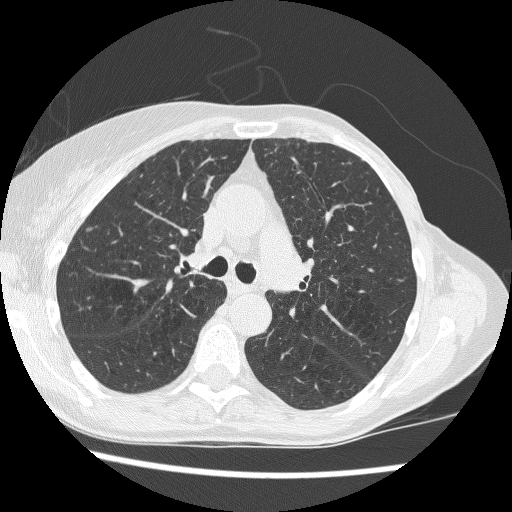
Axial chest CT slice 175 of 257 (counted from the lowest slice); tube voltage 120 kVp, convolution kernel BONE; slices 1.25 mm thick, image width 321 mm.
Pulmonary nodule at left=85, top=226, right=93, bottom=231 (box = that reader's outline on this slice), outlined by one of the four readers; longest diameter on this slice 5.6 mm. That reader's ratings, for the whole nodule: texture 5/5 (solid); margin 5/5 (circumscribed); sphericity 4/5; calcification absent; internal structure soft tissue; subtlety 3/5; malignancy likelihood 3/5. Scale key (1–5): texture non-solid→solid, margin indistinct→circumscribed, sphericity linear→round, subtlety extremely subtle→obvious, malignancy likelihood highly unlikely→highly suspicious of cancer. Box edges are in pixels from the top-left corner of the image.